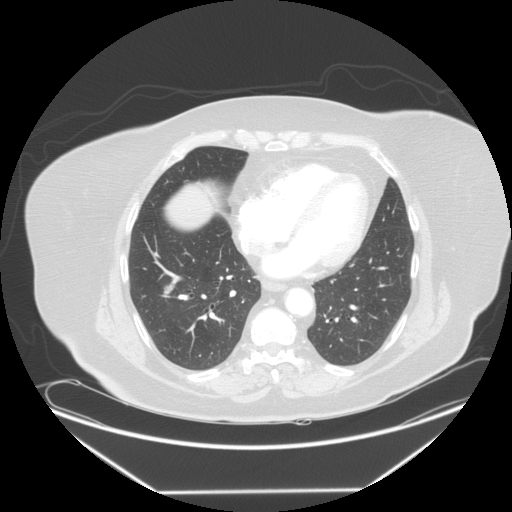
Chest CT, axial plane, 120 kVp, kernel STANDARD. Slice 60/139 from the bottom of the scan; thickness 2.50 mm; image width 460 mm.
Pulmonary nodule outlined by three of the four readers; box left=163, top=283, right=175, bottom=294 (the union of the readers' outlines on this slice); longest diameter on this slice 11.7 mm on average over the three outlines (10.0–13.0 mm). Ratings, by the readers' most common answer with dissent counted, for the whole nodule: texture 5/5 (solid) from all three readers; most readers (two of three) put margin at 4/5, others 5/5 (circumscribed) (one); most readers (two of three) put sphericity at 3/5 (ovoid), others 2/5 (one); calcification absent from all three readers; internal structure soft tissue, all three readers agreeing; subtlety 5/5 from all three readers; malignancy likelihood 4/5 by two of three readers; the rest gave 3/5 (one). Scale key (1–5): texture non-solid→solid, margin indistinct→circumscribed, sphericity linear→round, subtlety extremely subtle→obvious, malignancy likelihood highly unlikely→highly suspicious of cancer. Box edges are in pixels from the top-left corner of the image.